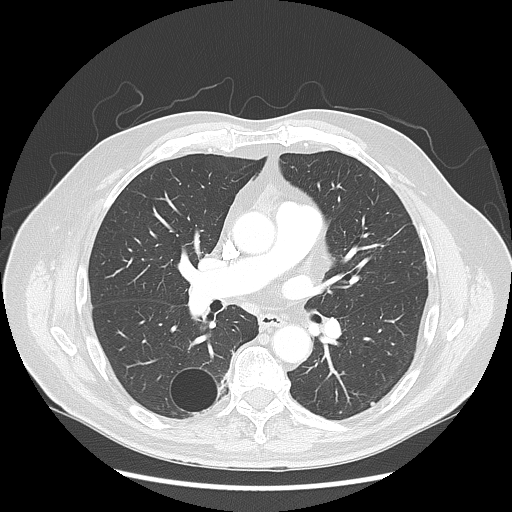
One axial slice (85 of 143, counting up from the lowest) of a chest CT acquired at 120 kVp with the LUNG kernel; the image is 400 mm wide and the slice is 2.50 mm thick.
Pulmonary nodule outlined by one of the four readers; box left=370, top=402, right=374, bottom=406 (that reader's outline on this slice); longest diameter on this slice 3.9 mm. That reader's ratings, for the whole nodule: texture 5/5 (solid); margin 5/5 (circumscribed); sphericity 5/5 (round); calcification absent; internal structure soft tissue; subtlety 2/5; malignancy likelihood 2/5. Scale key (1–5): texture non-solid→solid, margin indistinct→circumscribed, sphericity linear→round, subtlety extremely subtle→obvious, malignancy likelihood highly unlikely→highly suspicious of cancer. Box edges are in pixels from the top-left corner of the image.